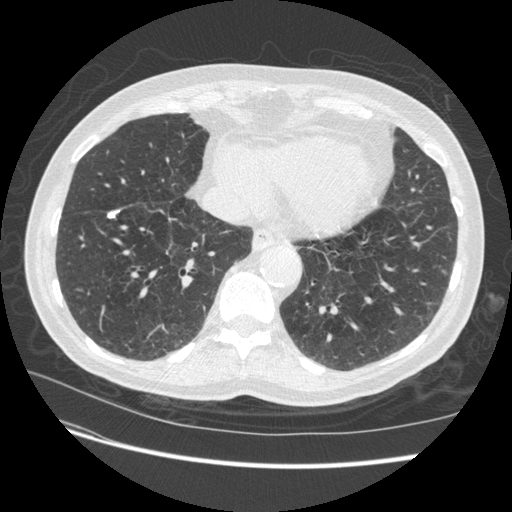
Chest CT, axial plane, 120 kVp, kernel STANDARD. Slice 140/509 from the bottom of the scan; thickness 1.25 mm; image width 360 mm.
Pulmonary nodule at left=106, top=210, right=120, bottom=219 (box = the union of the readers' outlines on this slice), outlined by three of the four readers; longest diameter on this slice 8.8–11.3 mm across the three outlines. Ratings across the readers, for the whole nodule: texture 5/5 (solid), all three readers agreeing; margin from 4/5 to 5/5 (circumscribed) across the three readers; sphericity from 3/5 (ovoid) to 4/5 across the three readers; calcification solid calcification, all three readers agreeing; internal structure soft tissue from all three readers; subtlety rated between 4 and 5 out of 5 by the three readers; malignancy likelihood 1/5 from all three readers. Scale key (1–5): texture non-solid→solid, margin indistinct→circumscribed, sphericity linear→round, subtlety extremely subtle→obvious, malignancy likelihood highly unlikely→highly suspicious of cancer. Box edges are in pixels from the top-left corner of the image.